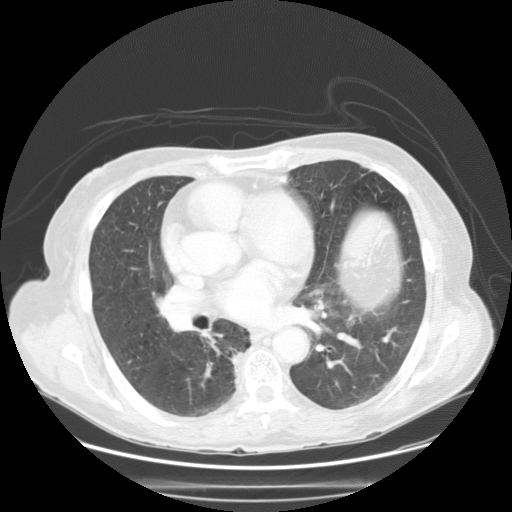
Chest CT, axial plane, 120 kVp, kernel STANDARD. Slice 76/137 from the bottom of the scan; thickness 2.50 mm; image width 400 mm.
No nodule 3 mm or larger was outlined here by any reader.